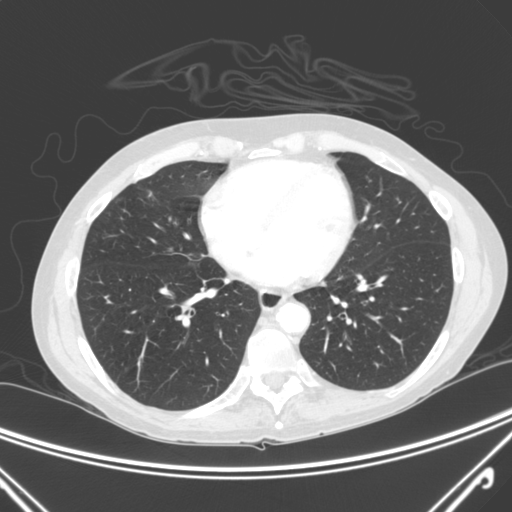
Axial chest CT slice 109 of 300 (counted from the lowest slice); 2.00 mm thick, image width 366 mm. Pulmonary nodule, outlined by two of the four readers, one of them on this slice. Box on this slice left=125, top=368, right=129, bottom=372, the one reader's outline on this slice; longest diameter on this slice 3.6 mm. Ratings, by the readers' most common answer with dissent counted, for the whole nodule: texture split among the readers: 3/5 (part-solid) (one), 5/5 (solid) (one); margin split among the readers: 3/5 (one), 5/5 (circumscribed) (one); sphericity split among the readers: 2/5 (one), 4/5 (one); calcification absent, both readers agreeing; internal structure soft tissue from both readers; subtlety split among the readers: 2/5 (one), 4/5 (one); malignancy likelihood 3/5, both readers agreeing. Scale key (1–5): texture non-solid→solid, margin indistinct→circumscribed, sphericity linear→round, subtlety extremely subtle→obvious, malignancy likelihood highly unlikely→highly suspicious of cancer. Box edges are in pixels from the top-left corner of the image.
Scan settings: 120 kVp, C reconstruction kernel.